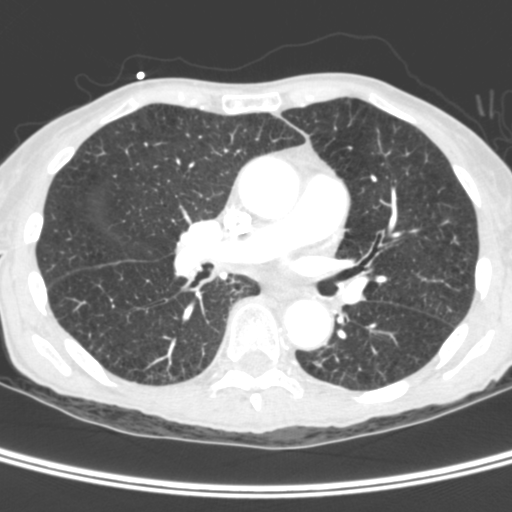
Axial chest CT slice 205 of 400 (counted from the lowest slice); tube voltage 120 kVp, convolution kernel C; slices 1.50 mm thick, image width 270 mm.
Pulmonary nodule, outlined by three of the four readers. Box on this slice left=313, top=360, right=322, bottom=367, the union of the readers' outlines on this slice; the three outlines give a longest diameter on this slice between 4.3 and 5.4 mm. The readers' ratings, as ranges where they differ, for the whole nodule: texture 5/5 (solid), all three readers agreeing; margin from 3/5 to 4/5 across the three readers; sphericity from 2/5 to 3/5 (ovoid) across the three readers; calcification absent from all three readers; internal structure soft tissue from all three readers; subtlety rated between 3 and 5 out of 5 by the three readers; malignancy likelihood rated between 1 and 4 out of 5 by the three readers. Scale key (1–5): texture non-solid→solid, margin indistinct→circumscribed, sphericity linear→round, subtlety extremely subtle→obvious, malignancy likelihood highly unlikely→highly suspicious of cancer. Box edges are in pixels from the top-left corner of the image.